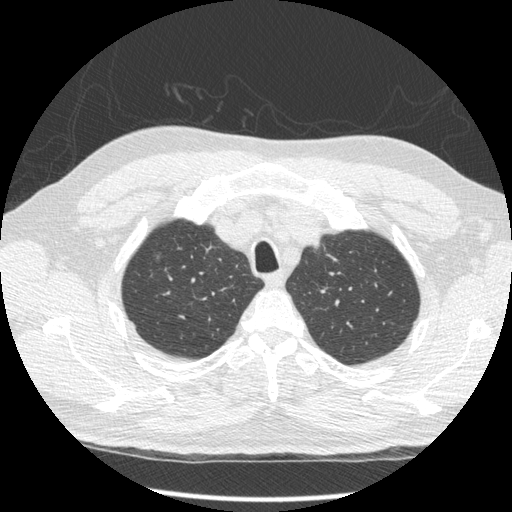
Chest CT, axial plane, 120 kVp, kernel STANDARD. Slice 378/452 from the bottom of the scan; thickness 1.25 mm; image width 360 mm.
Pulmonary nodule at left=153, top=250, right=163, bottom=263 (box = the union of the readers' outlines on this slice), outlined by three of the four readers, two of them on this slice; longest diameter on this slice 3.5–9.8 mm across the two outlines. Ratings across the readers, for the whole nodule: texture from 1/5 (non-solid) to 4/5 across the three readers; margin from 2/5 to 3/5 across the three readers; sphericity from 3/5 (ovoid) to 5/5 (round) across the three readers; calcification absent from all three readers; internal structure soft tissue from all three readers; subtlety from 1/5 to 4/5 across the three readers; malignancy likelihood rated between 3 and 5 out of 5 by the three readers. Scale key (1–5): texture non-solid→solid, margin indistinct→circumscribed, sphericity linear→round, subtlety extremely subtle→obvious, malignancy likelihood highly unlikely→highly suspicious of cancer. Box edges are in pixels from the top-left corner of the image.